Axial chest CT slice 57 of 125 (counted from the lowest slice); tube voltage 120 kVp, convolution kernel STANDARD; slices 2.50 mm thick, image width 340 mm.
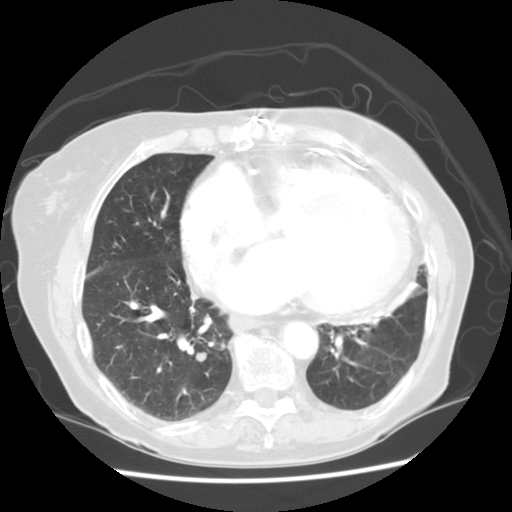
Two pulmonary nodules are outlined on this slice; from the image's left to its right: (1) Pulmonary nodule at left=194, top=352, right=207, bottom=363 (box = the union of the readers' outlines on this slice), outlined by all four readers; longest diameter on this slice 8.6 mm on average over the four outlines (8.0–9.2 mm). Ratings, by the readers' most common answer with dissent counted, for the whole nodule: texture 5/5 (solid), all four readers agreeing; margin 5/5 (circumscribed) by three of four readers; the rest gave 4/5 (one); most readers (three of four) put sphericity at 5/5 (round), others 4/5 (one); calcification absent, all four readers agreeing; internal structure soft tissue from all four readers; subtlety 3/5 by two of four readers; the rest gave 2/5 (one), 5/5 (one); malignancy likelihood split among the readers: 2/5 (one), 3/5 (one), 4/5 (one), 5/5 (one). (2) Pulmonary nodule, outlined by one of the four readers. Box on this slice left=370, top=392, right=373, bottom=397, that reader's outline on this slice; longest diameter on this slice 3.9 mm. Ratings by that reader, for the whole nodule: texture 3/5 (part-solid); margin 2/5; sphericity 4/5; calcification absent; internal structure soft tissue; subtlety 2/5; malignancy likelihood 2/5. Scale key (1–5): texture non-solid→solid, margin indistinct→circumscribed, sphericity linear→round, subtlety extremely subtle→obvious, malignancy likelihood highly unlikely→highly suspicious of cancer. Box edges are in pixels from the top-left corner of the image.